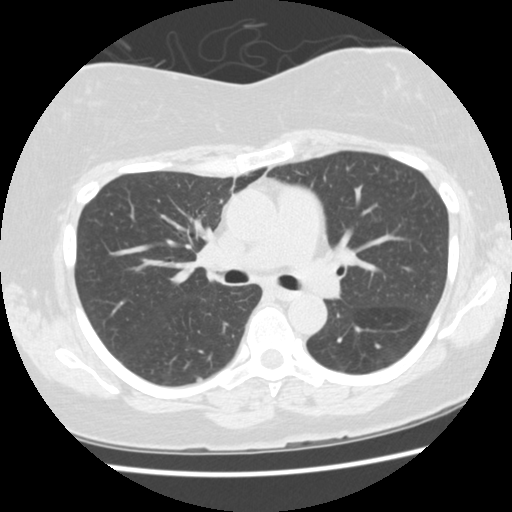
Chest CT, axial plane, 120 kVp, kernel STANDARD. Slice 81/145 from the bottom of the scan; thickness 2.50 mm; image width 320 mm.
Pulmonary nodule outlined by two of the four readers; box left=196, top=377, right=202, bottom=382 (the union of the readers' outlines on this slice); median longest diameter on this slice 4.2 mm (readers' outlines 4.2 mm). Median ratings and the readers' spread, for the whole nodule: texture 5/5 (solid) from both readers; margin 4/5, both readers agreeing; median sphericity 4/5 (readers ranged 3/5 (ovoid) to 5/5 (round)); calcification absent, both readers agreeing; internal structure soft tissue, both readers agreeing; median subtlety 3.5/5 (readers ranged 2–5); malignancy likelihood 2.5/5 at the median of two readers, spread 2–3. Scale key (1–5): texture non-solid→solid, margin indistinct→circumscribed, sphericity linear→round, subtlety extremely subtle→obvious, malignancy likelihood highly unlikely→highly suspicious of cancer. Box edges are in pixels from the top-left corner of the image.